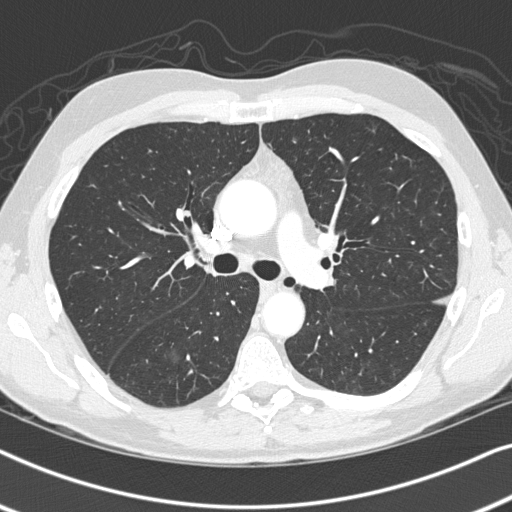
Axial slice 208 of 326 of a chest CT (slice 1 is the lowest), reconstructed with the B45f kernel at 120 kVp; 1.00 mm slice thickness and 330 mm image width.
Pulmonary nodule, outlined by all four readers, three of them on this slice. Box on this slice left=165, top=346, right=181, bottom=367, the union of the readers' outlines on this slice; the three outlines give a longest diameter on this slice between 9.1 and 13.1 mm. Ratings across the readers, for the whole nodule: texture 1/5 (non-solid), all four readers agreeing; margin from 1/5 (indistinct) to 4/5 across the four readers; sphericity from 3/5 (ovoid) to 5/5 (round) across the four readers; calcification absent from all four readers; internal structure soft tissue, all four readers agreeing; subtlety 1–4/5 (the readers disagree); malignancy likelihood 2–4/5 (the readers disagree). Scale key (1–5): texture non-solid→solid, margin indistinct→circumscribed, sphericity linear→round, subtlety extremely subtle→obvious, malignancy likelihood highly unlikely→highly suspicious of cancer. Box edges are in pixels from the top-left corner of the image.